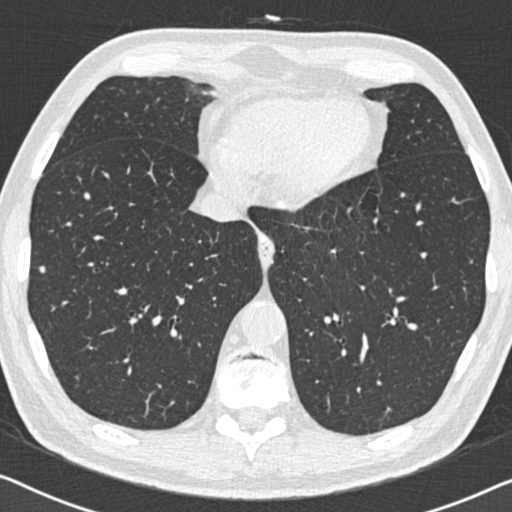
One axial slice (207 of 558, counting up from the lowest) of a chest CT acquired at 120 kVp with the B30f kernel; the image is 332 mm wide and the slice is 0.75 mm thick.
Pulmonary nodule, outlined by all four readers. Box on this slice left=39, top=265, right=46, bottom=274, the union of the readers' outlines on this slice; median longest diameter on this slice 5.5 mm (readers' outlines 3.8–6.1 mm). Median ratings and the readers' spread, for the whole nodule: texture 5/5 (solid), all four readers agreeing; median margin 4.5/5 (readers ranged 4/5 to 5/5 (circumscribed)); sphericity 5/5 (round), all four readers agreeing; calcification absent from all four readers; internal structure soft tissue from all four readers; median subtlety 4/5 (readers ranged 3–5); malignancy likelihood 2.5/5 at the median of four readers, spread 2–4. Scale key (1–5): texture non-solid→solid, margin indistinct→circumscribed, sphericity linear→round, subtlety extremely subtle→obvious, malignancy likelihood highly unlikely→highly suspicious of cancer. Box edges are in pixels from the top-left corner of the image.